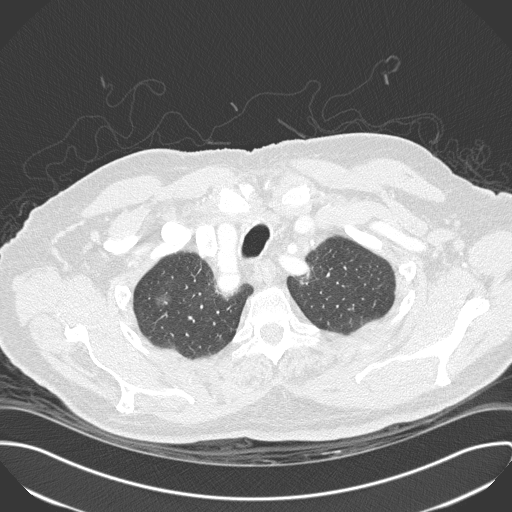
Axial chest CT slice 276 of 330 (counted from the lowest slice); 1.00 mm thick, image width 390 mm. Pulmonary nodule at left=154, top=292, right=172, bottom=308 (box = the union of the readers' outlines on this slice), outlined by all four readers; the four outlines give a longest diameter on this slice between 12.9 and 14.2 mm. Ratings across the readers, for the whole nodule: texture from 1/5 (non-solid) to 2/5 across the four readers; margin from 1/5 (indistinct) to 4/5 across the four readers; sphericity from 3/5 (ovoid) to 5/5 (round) across the four readers; calcification absent from all four readers; internal structure soft tissue, all four readers agreeing; subtlety from 1/5 to 4/5 across the four readers; malignancy likelihood from 2/5 to 4/5 across the four readers. Scale key (1–5): texture non-solid→solid, margin indistinct→circumscribed, sphericity linear→round, subtlety extremely subtle→obvious, malignancy likelihood highly unlikely→highly suspicious of cancer. Box edges are in pixels from the top-left corner of the image.
Scan settings: 120 kVp, B45f reconstruction kernel.